Axial slice 121 of 270 of a chest CT (slice 1 is the lowest), reconstructed with the BONE kernel at 120 kVp; 1.25 mm slice thickness and 360 mm image width.
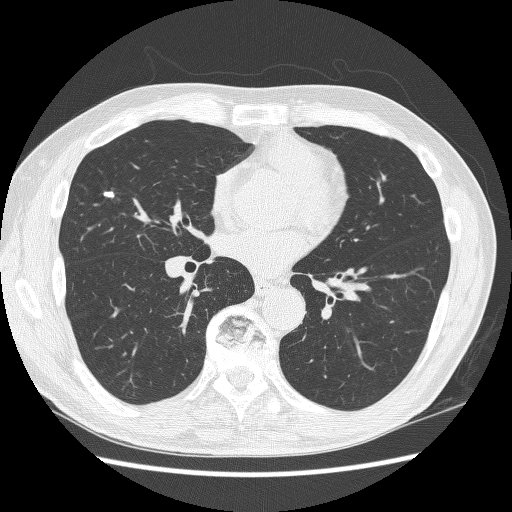
Pulmonary nodule at left=102, top=190, right=116, bottom=199 (box = the union of the readers' outlines on this slice), outlined by all four readers; longest diameter on this slice 7.9–10.2 mm across the four outlines. The readers' ratings, as ranges where they differ, for the whole nodule: texture 5/5 (solid), all four readers agreeing; margin from 3/5 to 5/5 (circumscribed) across the four readers; sphericity from 2/5 to 3/5 (ovoid) across the four readers; calcification split among the readers: solid calcification (two), absent (two); internal structure soft tissue, all four readers agreeing; subtlety rated between 3 and 5 out of 5 by the four readers; malignancy likelihood from 1/5 to 3/5 across the four readers. Scale key (1–5): texture non-solid→solid, margin indistinct→circumscribed, sphericity linear→round, subtlety extremely subtle→obvious, malignancy likelihood highly unlikely→highly suspicious of cancer. Box edges are in pixels from the top-left corner of the image.